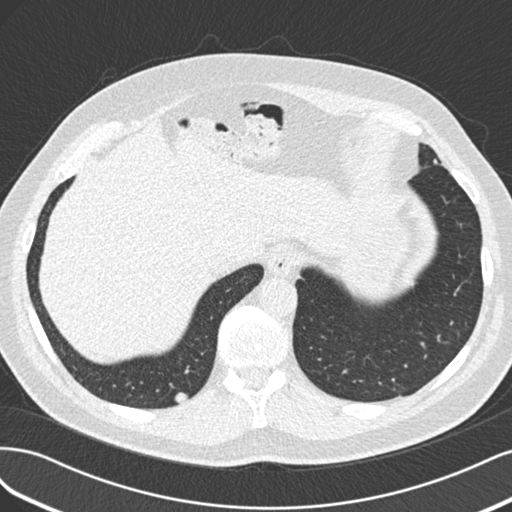
Chest CT, axial plane, 120 kVp, kernel B30f. Slice 45/193 from the bottom of the scan; thickness 2.00 mm; image width 360 mm.
Pulmonary nodule outlined by three of the four readers; box left=175, top=392, right=188, bottom=405 (the union of the readers' outlines on this slice); longest diameter on this slice 9.3 mm on average over the three outlines (8.5–10.1 mm). Ratings, by the readers' most common answer with dissent counted, for the whole nodule: texture 5/5 (solid) by two of three readers; the rest gave 4/5 (one); margin 5/5 (circumscribed) by two of three readers; the rest gave 3/5 (one); most readers (two of three) put sphericity at 4/5, others 5/5 (round) (one); calcification absent, all three readers agreeing; internal structure soft tissue from all three readers; most readers (two of three) put subtlety at 5/5, others 4/5 (one); most readers (two of three) put malignancy likelihood at 3/5, others 5/5 (one). Scale key (1–5): texture non-solid→solid, margin indistinct→circumscribed, sphericity linear→round, subtlety extremely subtle→obvious, malignancy likelihood highly unlikely→highly suspicious of cancer. Box edges are in pixels from the top-left corner of the image.